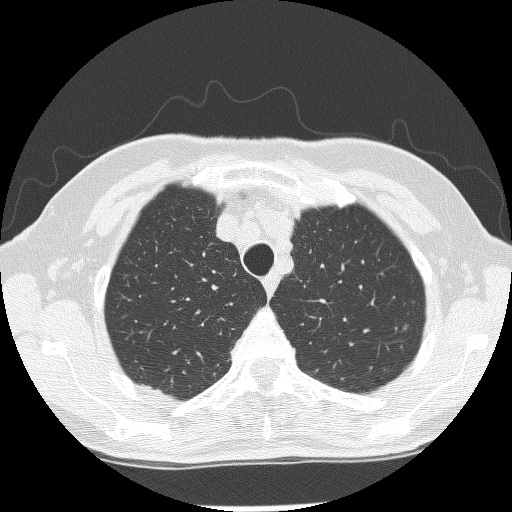
Axial chest CT slice 205 of 245 (counted from the lowest slice); tube voltage 120 kVp, convolution kernel BONE; slices 1.25 mm thick, image width 303 mm.
Pulmonary nodule outlined by three of the four readers; box left=401, top=323, right=409, bottom=332 (the union of the readers' outlines on this slice); longest diameter on this slice 5.0 mm on average over the three outlines (4.3–5.5 mm). Ratings, by the readers' most common answer with dissent counted, for the whole nodule: most readers (two of three) put texture at 1/5 (non-solid), others 2/5 (one); most readers (two of three) put margin at 2/5, others 5/5 (circumscribed) (one); sphericity 3/5 (ovoid) from all three readers; calcification absent, all three readers agreeing; internal structure soft tissue from all three readers; most readers (two of three) put subtlety at 2/5, others 1/5 (one); malignancy likelihood 3/5 by two of three readers; the rest gave 2/5 (one). Scale key (1–5): texture non-solid→solid, margin indistinct→circumscribed, sphericity linear→round, subtlety extremely subtle→obvious, malignancy likelihood highly unlikely→highly suspicious of cancer. Box edges are in pixels from the top-left corner of the image.